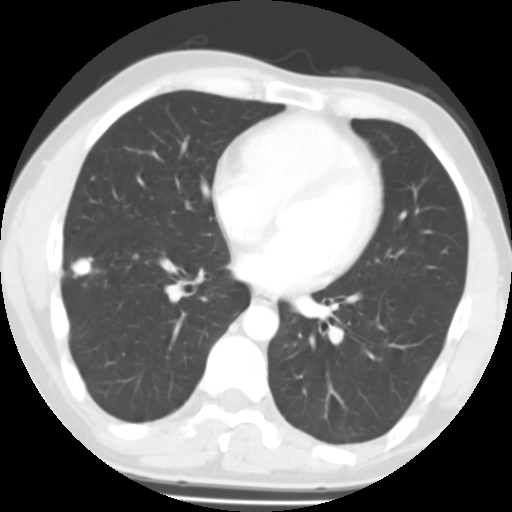
Axial slice 59 of 126 of a chest CT (slice 1 is the lowest), reconstructed with the FC01 kernel at 135 kVp; 3.00 mm slice thickness and 298 mm image width.
Pulmonary nodule, outlined by three of the four readers. Box on this slice left=71, top=257, right=94, bottom=278, the union of the readers' outlines on this slice; median longest diameter on this slice 14.8 mm (readers' outlines 10.8–14.9 mm). Ratings, median across the readers with their spread, for the whole nodule: texture 5/5 (solid) from all three readers; margin 4/5, all three readers agreeing; median sphericity 4/5 (readers ranged 3/5 (ovoid) to 4/5); calcification: central calcification (two), solid calcification (one); internal structure soft tissue from all three readers; subtlety 4/5 at the median of three readers, spread 4–5; malignancy likelihood 1/5, all three readers agreeing. Scale key (1–5): texture non-solid→solid, margin indistinct→circumscribed, sphericity linear→round, subtlety extremely subtle→obvious, malignancy likelihood highly unlikely→highly suspicious of cancer. Box edges are in pixels from the top-left corner of the image.